Axial chest CT slice 42 of 107 (counted from the lowest slice); tube voltage 130 kVp, convolution kernel B31s; slices 3.00 mm thick, image width 380 mm.
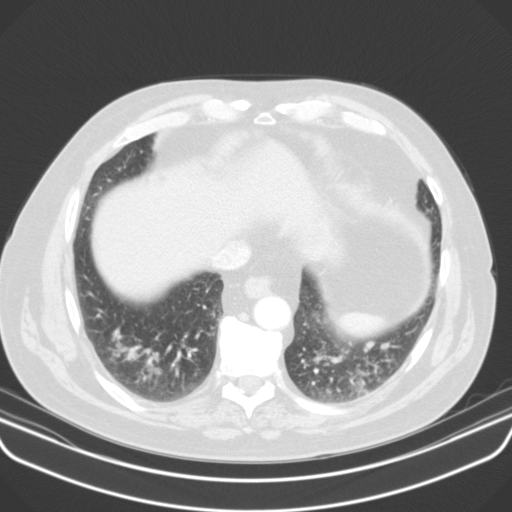
Two pulmonary nodules are outlined on this slice; from the image's left to its right: (1) Pulmonary nodule outlined by two of the four readers; box left=365, top=341, right=374, bottom=352 (the union of the readers' outlines on this slice); longest diameter on this slice 6.6–10.0 mm across the two outlines. The readers' ratings, as ranges where they differ, for the whole nodule: texture from 4/5 to 5/5 (solid) across the two readers; margin from 3/5 to 4/5 across the two readers; sphericity 3/5 (ovoid), both readers agreeing; calcification absent, both readers agreeing; internal structure soft tissue, both readers agreeing; subtlety from 3/5 to 4/5 across the two readers; malignancy likelihood 2–3/5 (the readers disagree). (2) Pulmonary nodule at left=381, top=343, right=388, bottom=349 (box = that reader's outline on this slice), outlined by one of the four readers; longest diameter on this slice 6.4 mm. That reader's ratings, for the whole nodule: texture 4/5; margin 4/5; sphericity 2/5; calcification absent; internal structure soft tissue; subtlety 3/5; malignancy likelihood 2/5. Scale key (1–5): texture non-solid→solid, margin indistinct→circumscribed, sphericity linear→round, subtlety extremely subtle→obvious, malignancy likelihood highly unlikely→highly suspicious of cancer. Box edges are in pixels from the top-left corner of the image.